Axial chest CT slice 151 of 481 (counted from the lowest slice); tube voltage 120 kVp, convolution kernel STANDARD; slices 1.25 mm thick, image width 300 mm.
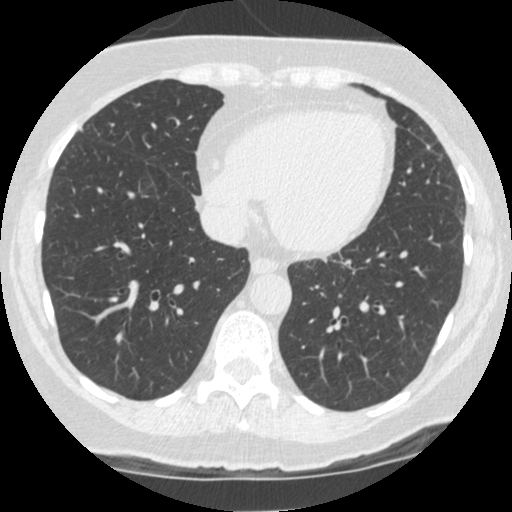
Pulmonary nodule outlined by all four readers, two of them on this slice; box left=427, top=145, right=430, bottom=149 (the union of the readers' outlines on this slice); median longest diameter on this slice 2.2 mm (readers' outlines 1.9–2.6 mm). Ratings, median across the readers with their spread, for the whole nodule: texture 5/5 (solid) from all four readers; margin 5/5 (circumscribed) at the median of four readers, spread 4/5 to 5/5 (circumscribed); median sphericity 4/5 (readers ranged 4/5 to 5/5 (round)); calcification absent, all four readers agreeing; internal structure soft tissue, all four readers agreeing; subtlety 5/5 at the median of four readers, spread 4–5; median malignancy likelihood 3.5/5 (readers ranged 2–5). Scale key (1–5): texture non-solid→solid, margin indistinct→circumscribed, sphericity linear→round, subtlety extremely subtle→obvious, malignancy likelihood highly unlikely→highly suspicious of cancer. Box edges are in pixels from the top-left corner of the image.